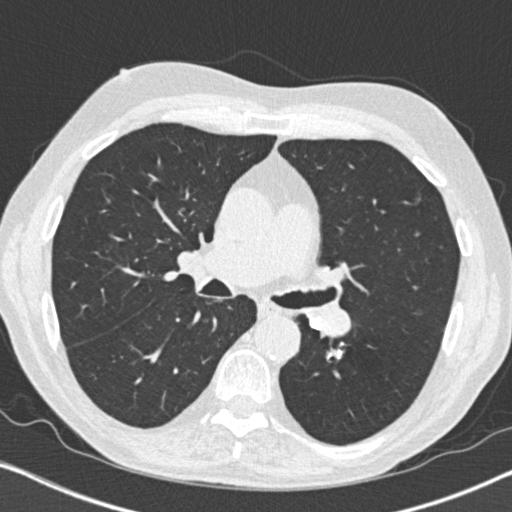
One axial slice (463 of 764, counting up from the lowest) of a chest CT acquired at 120 kVp with the B31f kernel; the image is 331 mm wide and the slice is 1.00 mm thick.
Pulmonary nodule, outlined by one of the four readers. Box on this slice left=337, top=350, right=342, bottom=359, that reader's outline on this slice; longest diameter on this slice 6.1 mm. That reader's ratings, for the whole nodule: texture 5/5 (solid); margin 5/5 (circumscribed); sphericity 3/5 (ovoid); calcification solid calcification; internal structure soft tissue; subtlety 5/5; malignancy likelihood 1/5. Scale key (1–5): texture non-solid→solid, margin indistinct→circumscribed, sphericity linear→round, subtlety extremely subtle→obvious, malignancy likelihood highly unlikely→highly suspicious of cancer. Box edges are in pixels from the top-left corner of the image.